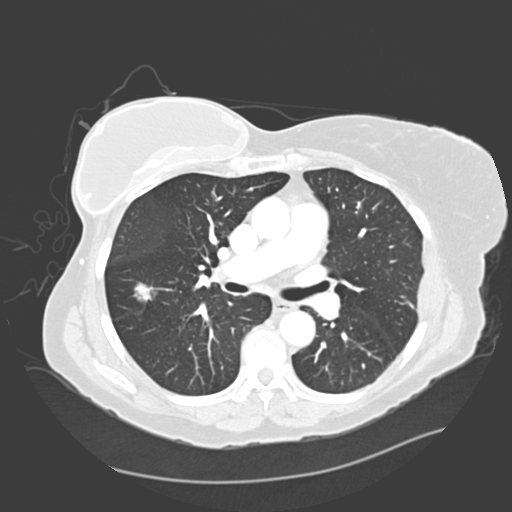
This is axial slice 187 of 328 (slice 1 is the lowest) of a chest CT; the image is 380 mm wide and the slice is 2.00 mm thick. Pulmonary nodule at left=131, top=282, right=157, bottom=303 (box = the union of the readers' outlines on this slice), outlined by all four readers; longest diameter on this slice 16.3 mm on average over the four outlines (13.4–18.1 mm). The readers' prevailing ratings and who disagreed, for the whole nodule: texture 3/5 (part-solid) by two of four readers; the rest gave 4/5 (one), 5/5 (solid) (one); margin 2/5 by two of four readers; the rest gave 3/5 (one), 4/5 (one); most readers (three of four) put sphericity at 3/5 (ovoid), others 2/5 (one); calcification absent from all four readers; internal structure soft tissue, all four readers agreeing; subtlety 5/5 by three of four readers; the rest gave 4/5 (one); malignancy likelihood 4/5 by two of four readers; the rest gave 3/5 (one), 5/5 (one). Scale key (1–5): texture non-solid→solid, margin indistinct→circumscribed, sphericity linear→round, subtlety extremely subtle→obvious, malignancy likelihood highly unlikely→highly suspicious of cancer. Box edges are in pixels from the top-left corner of the image.
Scan settings: 120 kVp, D reconstruction kernel.